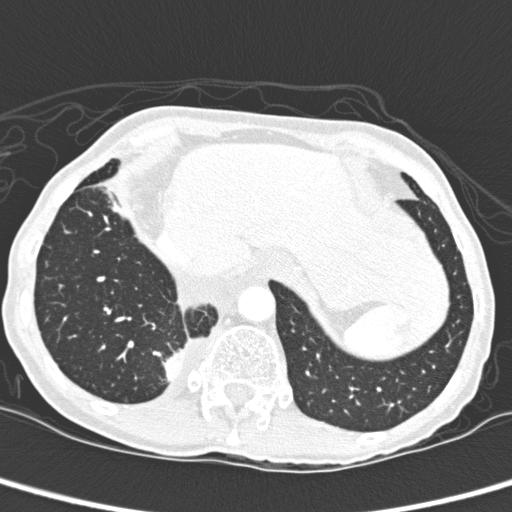
Axial slice 46 of 280 of a chest CT (slice 1 is the lowest), reconstructed with the D kernel at 120 kVp; 1.00 mm slice thickness and 289 mm image width.
Pulmonary nodule at left=162, top=349, right=186, bottom=383 (box = the union of the readers' outlines on this slice), outlined by two of the four readers; longest diameter on this slice 20.0 mm on average over the two outlines (20.0 mm). The readers' prevailing ratings and who disagreed, for the whole nodule: texture 5/5 (solid) from both readers; margin 4/5 from both readers; sphericity 3/5 (ovoid) from both readers; calcification absent, both readers agreeing; internal structure soft tissue from both readers; subtlety 5/5 from both readers; malignancy likelihood split among the readers: 2/5 (one), 3/5 (one). Scale key (1–5): texture non-solid→solid, margin indistinct→circumscribed, sphericity linear→round, subtlety extremely subtle→obvious, malignancy likelihood highly unlikely→highly suspicious of cancer. Box edges are in pixels from the top-left corner of the image.